One axial slice (244 of 272, counting up from the lowest) of a chest CT acquired at 120 kVp with the STANDARD kernel; the image is 380 mm wide and the slice is 1.25 mm thick.
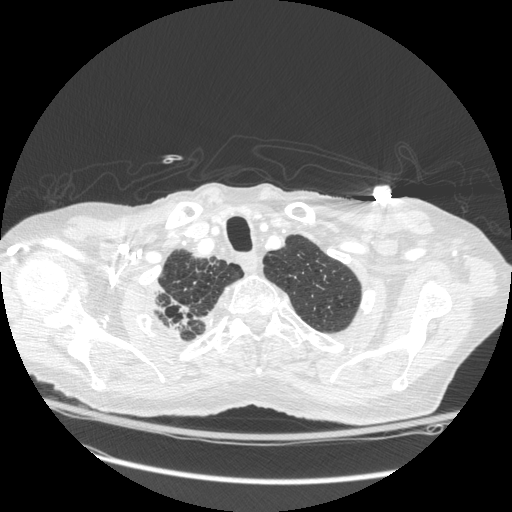
Pulmonary nodule, outlined by all four readers, one of them on this slice. Box on this slice left=154, top=283, right=217, bottom=340, the one reader's outline on this slice; longest diameter on this slice 52.5 mm. Ratings, median across the readers with their spread, for the whole nodule: texture 5/5 (solid), all four readers agreeing; median margin 3/5 (readers ranged 3/5 to 5/5 (circumscribed)); sphericity 3/5 (ovoid) at the median of four readers, spread 3/5 (ovoid) to 4/5; calcification absent from all four readers; internal structure soft tissue, all four readers agreeing; subtlety 5/5 from all four readers; median malignancy likelihood 5/5 (readers ranged 4–5). Scale key (1–5): texture non-solid→solid, margin indistinct→circumscribed, sphericity linear→round, subtlety extremely subtle→obvious, malignancy likelihood highly unlikely→highly suspicious of cancer. Box edges are in pixels from the top-left corner of the image.